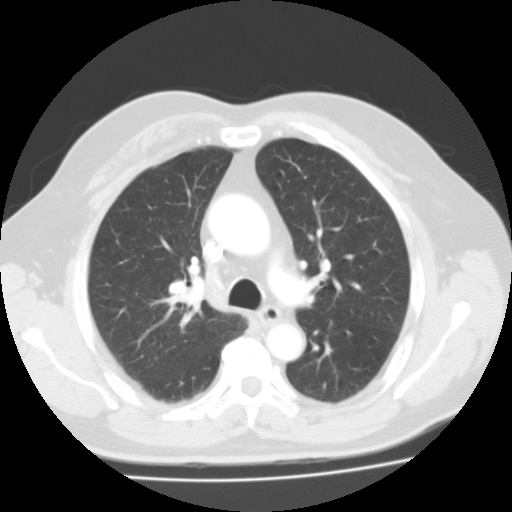
Chest CT, axial plane, 135 kVp, kernel FC01. Slice 88/125 from the bottom of the scan; thickness 3.00 mm; image width 369 mm.
No nodule 3 mm or larger was outlined here by any reader.